One axial slice (233 of 268, counting up from the lowest) of a chest CT acquired at 120 kVp with the BONE kernel; the image is 380 mm wide and the slice is 1.25 mm thick.
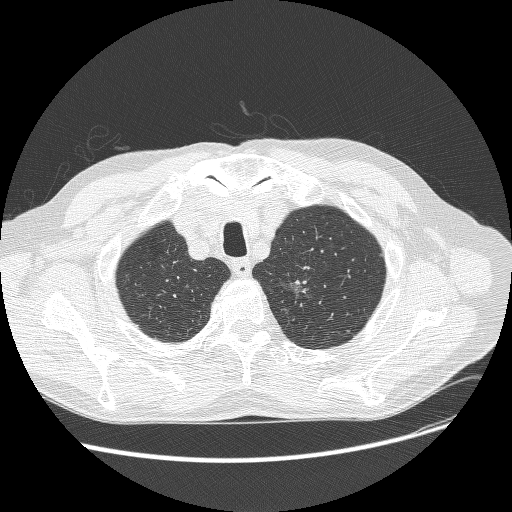
Pulmonary nodule at left=276, top=281, right=310, bottom=299 (box = the union of the readers' outlines on this slice), outlined by three of the four readers, two of them on this slice; longest diameter on this slice 23.8 mm on average over the two outlines (22.3–25.3 mm). The readers' prevailing ratings and who disagreed, for the whole nodule: texture 3/5 (part-solid), all three readers agreeing; margin 1/5 (indistinct) from all three readers; most readers (two of three) put sphericity at 3/5 (ovoid), others 4/5 (one); calcification absent from all three readers; internal structure soft tissue from all three readers; subtlety 5/5 by two of three readers; the rest gave 4/5 (one); malignancy likelihood 4/5 by two of three readers; the rest gave 5/5 (one). Scale key (1–5): texture non-solid→solid, margin indistinct→circumscribed, sphericity linear→round, subtlety extremely subtle→obvious, malignancy likelihood highly unlikely→highly suspicious of cancer. Box edges are in pixels from the top-left corner of the image.